One axial slice (90 of 280, counting up from the lowest) of a chest CT acquired at 120 kVp with the D kernel; the image is 341 mm wide and the slice is 1.00 mm thick.
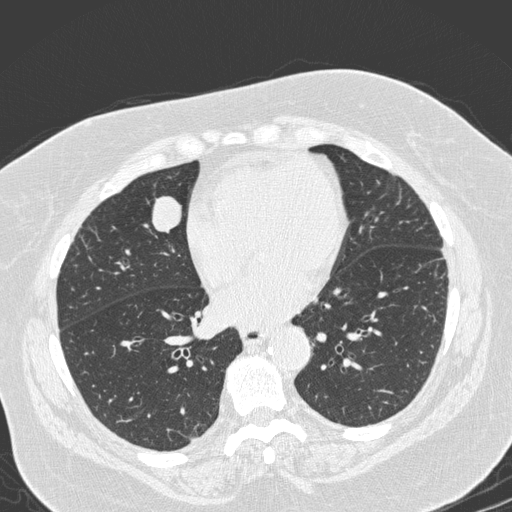
Pulmonary nodule outlined by all four readers; box left=151, top=194, right=182, bottom=234 (the union of the readers' outlines on this slice); median longest diameter on this slice 24.6 mm (readers' outlines 23.7–27.0 mm). Median ratings and the readers' spread, for the whole nodule: texture 5/5 (solid), all four readers agreeing; margin 4.5/5 at the median of four readers, spread 4/5 to 5/5 (circumscribed); median sphericity 4.5/5 (readers ranged 3/5 (ovoid) to 5/5 (round)); calcification absent from all four readers; internal structure soft tissue from all four readers; subtlety 5/5, all four readers agreeing; median malignancy likelihood 4.5/5 (readers ranged 2–5). Scale key (1–5): texture non-solid→solid, margin indistinct→circumscribed, sphericity linear→round, subtlety extremely subtle→obvious, malignancy likelihood highly unlikely→highly suspicious of cancer. Box edges are in pixels from the top-left corner of the image.